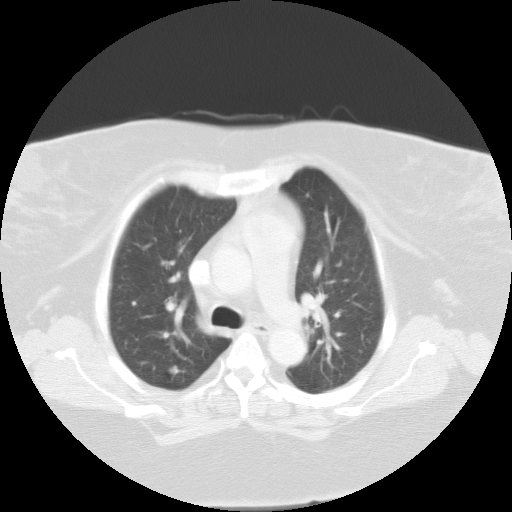
Slice 76/102 of a chest CT, counting up from the lowest; image width 414 mm, slice thickness 3.00 mm. Pulmonary nodule outlined by three of the four readers, two of them on this slice; box left=168, top=366, right=179, bottom=374 (the union of the readers' outlines on this slice); the two outlines give a longest diameter on this slice between 5.9 and 7.7 mm. The readers' ratings, as ranges where they differ, for the whole nodule: texture from 2/5 to 5/5 (solid) across the three readers; margin from 3/5 to 4/5 across the three readers; sphericity 4/5 from all three readers; calcification absent, all three readers agreeing; internal structure soft tissue from all three readers; subtlety 1–5/5 (the readers disagree); malignancy likelihood from 2/5 to 3/5 across the three readers. Scale key (1–5): texture non-solid→solid, margin indistinct→circumscribed, sphericity linear→round, subtlety extremely subtle→obvious, malignancy likelihood highly unlikely→highly suspicious of cancer. Box edges are in pixels from the top-left corner of the image.
Acquired at 135 kVp and reconstructed with the FC01 kernel.